One axial slice (48 of 125, counting up from the lowest) of a chest CT acquired at 135 kVp with the FC01 kernel; the image is 369 mm wide and the slice is 3.00 mm thick.
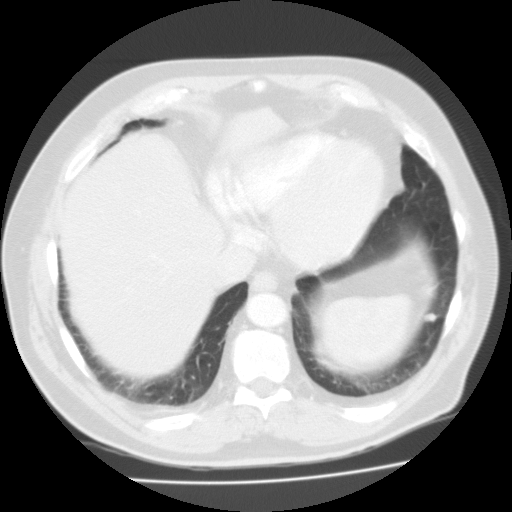
Pulmonary nodule, outlined by all four readers. Box on this slice left=423, top=313, right=438, bottom=322, the union of the readers' outlines on this slice; longest diameter on this slice 10.0 mm on average over the four outlines (9.4–10.7 mm). The readers' prevailing ratings and who disagreed, for the whole nodule: texture 3/5 (part-solid) by two of four readers; the rest gave 4/5 (one), 5/5 (solid) (one); margin split among the readers: 1/5 (indistinct) (one), 2/5 (one), 4/5 (one), 5/5 (circumscribed) (one); sphericity 3/5 (ovoid) by three of four readers; the rest gave 4/5 (one); calcification absent from all four readers; internal structure soft tissue, all four readers agreeing; subtlety 4/5 by two of four readers; the rest gave 3/5 (one), 5/5 (one); most readers (three of four) put malignancy likelihood at 3/5, others 2/5 (one). Scale key (1–5): texture non-solid→solid, margin indistinct→circumscribed, sphericity linear→round, subtlety extremely subtle→obvious, malignancy likelihood highly unlikely→highly suspicious of cancer. Box edges are in pixels from the top-left corner of the image.